Chest CT, axial plane, 120 kVp, kernel B70f. Slice 118/351 from the bottom of the scan; thickness 2.00 mm; image width 329 mm.
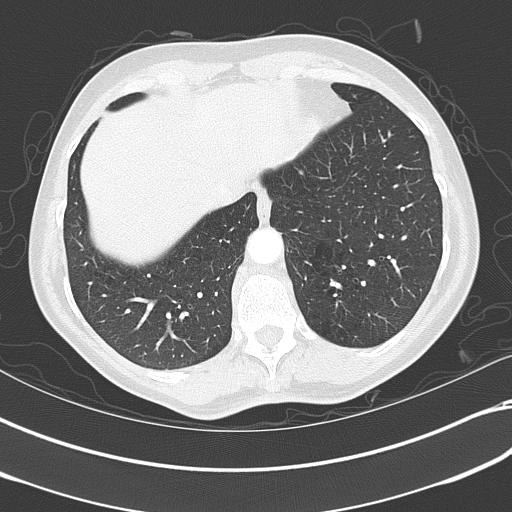
Pulmonary nodule at left=299, top=170, right=303, bottom=174 (box = the union of the readers' outlines on this slice), outlined by two of the four readers; longest diameter on this slice 2.3–3.6 mm across the two outlines. Ratings across the readers, for the whole nodule: texture 5/5 (solid), both readers agreeing; margin from 4/5 to 5/5 (circumscribed) across the two readers; sphericity from 4/5 to 5/5 (round) across the two readers; calcification split among the readers: solid calcification (one), absent (one); internal structure soft tissue from both readers; subtlety rated between 4 and 5 out of 5 by the two readers; malignancy likelihood from 1/5 to 2/5 across the two readers. Scale key (1–5): texture non-solid→solid, margin indistinct→circumscribed, sphericity linear→round, subtlety extremely subtle→obvious, malignancy likelihood highly unlikely→highly suspicious of cancer. Box edges are in pixels from the top-left corner of the image.